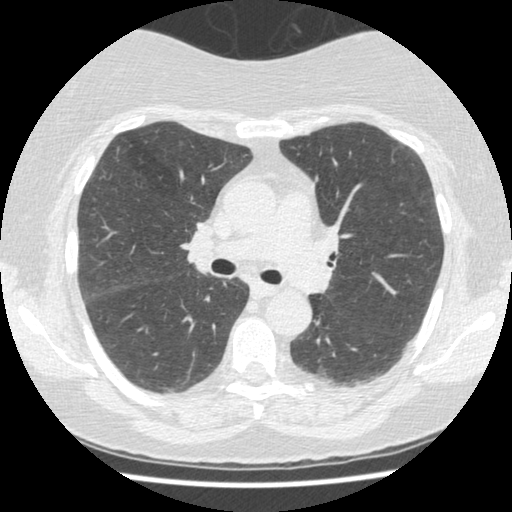
Axial slice 230 of 401 of a chest CT (slice 1 is the lowest), reconstructed with the STANDARD kernel at 120 kVp; 1.25 mm slice thickness and 320 mm image width.
No nodule of 3 mm or larger was outlined by any of the four readers on this slice.